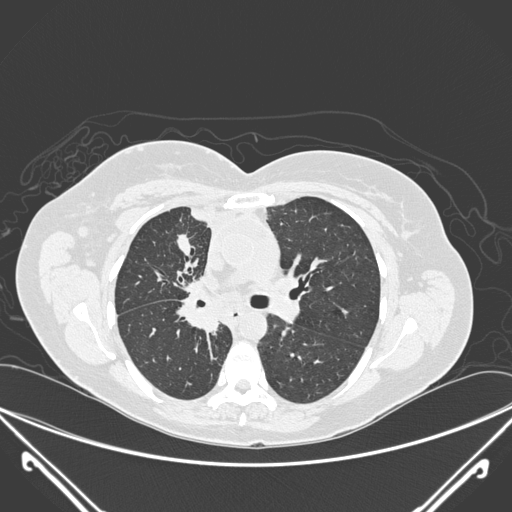
Axial chest CT slice 165 of 275 (counted from the lowest slice); tube voltage 120 kVp, convolution kernel D; slices 1.00 mm thick, image width 400 mm.
Pulmonary nodule, outlined by all four readers. Box on this slice left=175, top=234, right=191, bottom=257, the union of the readers' outlines on this slice; the four outlines give a longest diameter on this slice between 17.1 and 20.6 mm. Ratings across the readers, for the whole nodule: texture 5/5 (solid), all four readers agreeing; margin from 3/5 to 5/5 (circumscribed) across the four readers; sphericity from 2/5 to 5/5 (round) across the four readers; calcification: absent (three), central calcification (one); internal structure soft tissue, all four readers agreeing; subtlety 5/5 from all four readers; malignancy likelihood rated between 1 and 5 out of 5 by the four readers. Scale key (1–5): texture non-solid→solid, margin indistinct→circumscribed, sphericity linear→round, subtlety extremely subtle→obvious, malignancy likelihood highly unlikely→highly suspicious of cancer. Box edges are in pixels from the top-left corner of the image.